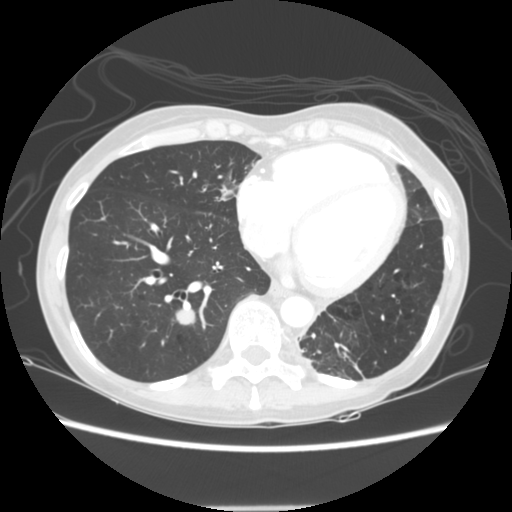
Axial chest CT slice 60 of 144 (counted from the lowest slice); 2.50 mm thick, image width 340 mm. Pulmonary nodule at left=175, top=308, right=197, bottom=326 (box = the union of the readers' outlines on this slice), outlined by all four readers; median longest diameter on this slice 14.7 mm (readers' outlines 13.1–15.5 mm). Ratings, median across the readers with their spread, for the whole nodule: texture 5/5 (solid), all four readers agreeing; median margin 4.5/5 (readers ranged 3/5 to 5/5 (circumscribed)); median sphericity 5/5 (round) (readers ranged 3/5 (ovoid) to 5/5 (round)); calcification absent, all four readers agreeing; internal structure soft tissue, all four readers agreeing; subtlety 5/5, all four readers agreeing; median malignancy likelihood 3.5/5 (readers ranged 3–5). Scale key (1–5): texture non-solid→solid, margin indistinct→circumscribed, sphericity linear→round, subtlety extremely subtle→obvious, malignancy likelihood highly unlikely→highly suspicious of cancer. Box edges are in pixels from the top-left corner of the image.
Scan settings: 120 kVp, STANDARD reconstruction kernel.